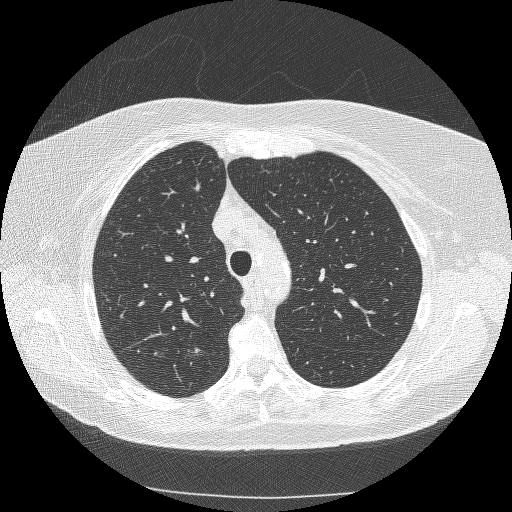
Slice 204/253 of a chest CT, counting up from the lowest; image width 320 mm, slice thickness 1.25 mm. Pulmonary nodule outlined by one of the four readers; box left=187, top=347, right=203, bottom=360 (that reader's outline on this slice); longest diameter on this slice 10.9 mm. That reader's ratings, for the whole nodule: texture 1/5 (non-solid); margin 1/5 (indistinct); sphericity 4/5; calcification absent; internal structure soft tissue; subtlety 3/5; malignancy likelihood 3/5. Scale key (1–5): texture non-solid→solid, margin indistinct→circumscribed, sphericity linear→round, subtlety extremely subtle→obvious, malignancy likelihood highly unlikely→highly suspicious of cancer. Box edges are in pixels from the top-left corner of the image.
Scan settings: 120 kVp, BONE reconstruction kernel.